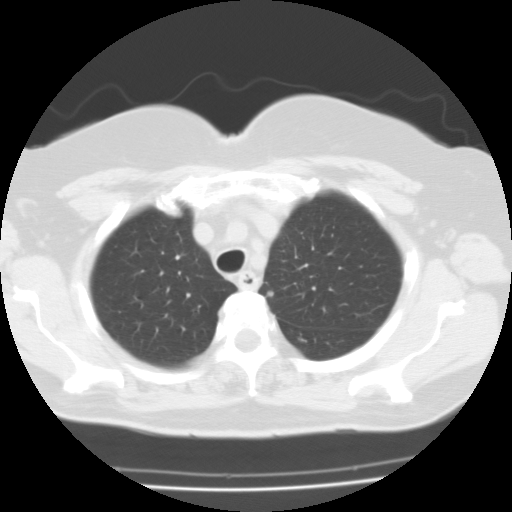
One axial slice (90 of 112, counting up from the lowest) of a chest CT acquired at 135 kVp with the FC01 kernel; the image is 333 mm wide and the slice is 3.00 mm thick.
Pulmonary nodule, outlined by one of the four readers. Box on this slice left=267, top=291, right=274, bottom=297, that reader's outline on this slice; longest diameter on this slice 5.2 mm. That reader's ratings, for the whole nodule: texture 5/5 (solid); margin 3/5; sphericity 5/5 (round); calcification absent; internal structure soft tissue; subtlety 5/5; malignancy likelihood 3/5. Scale key (1–5): texture non-solid→solid, margin indistinct→circumscribed, sphericity linear→round, subtlety extremely subtle→obvious, malignancy likelihood highly unlikely→highly suspicious of cancer. Box edges are in pixels from the top-left corner of the image.